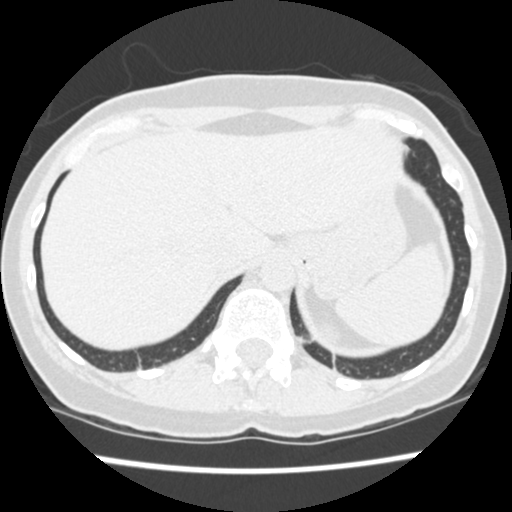
Axial slice 64 of 471 of a chest CT (slice 1 is the lowest), reconstructed with the STANDARD kernel at 120 kVp; 1.25 mm slice thickness and 300 mm image width.
Pulmonary nodule at left=448, top=196, right=456, bottom=204 (box = the one reader's outline on this slice), outlined by all four readers, one of them on this slice; longest diameter on this slice 5.9 mm. The readers' ratings, as ranges where they differ, for the whole nodule: texture 5/5 (solid), all four readers agreeing; margin from 4/5 to 5/5 (circumscribed) across the four readers; sphericity from 3/5 (ovoid) to 5/5 (round) across the four readers; calcification absent from all four readers; internal structure soft tissue, all four readers agreeing; subtlety from 3/5 to 4/5 across the four readers; malignancy likelihood rated between 2 and 4 out of 5 by the four readers. Scale key (1–5): texture non-solid→solid, margin indistinct→circumscribed, sphericity linear→round, subtlety extremely subtle→obvious, malignancy likelihood highly unlikely→highly suspicious of cancer. Box edges are in pixels from the top-left corner of the image.